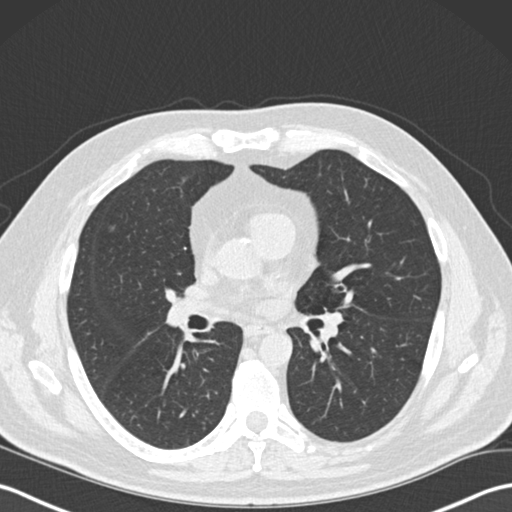
This is axial slice 106 of 191 (slice 1 is the lowest) of a chest CT; the image is 350 mm wide and the slice is 2.00 mm thick. Pulmonary nodule outlined by all four readers, three of them on this slice; box left=107, top=226, right=114, bottom=231 (the union of the readers' outlines on this slice); median longest diameter on this slice 2.5 mm (readers' outlines 1.9–4.3 mm). Ratings, median across the readers with their spread, for the whole nodule: median texture 4/5 (readers ranged 2/5 to 5/5 (solid)); margin 4/5 at the median of four readers, spread 3/5 to 5/5 (circumscribed); median sphericity 4/5 (readers ranged 3/5 (ovoid) to 5/5 (round)); calcification absent from all four readers; internal structure soft tissue from all four readers; median subtlety 4/5 (readers ranged 3–5); malignancy likelihood 2.5/5 at the median of four readers, spread 2–3. Scale key (1–5): texture non-solid→solid, margin indistinct→circumscribed, sphericity linear→round, subtlety extremely subtle→obvious, malignancy likelihood highly unlikely→highly suspicious of cancer. Box edges are in pixels from the top-left corner of the image.
Acquired at 120 kVp and reconstructed with the B30f kernel.